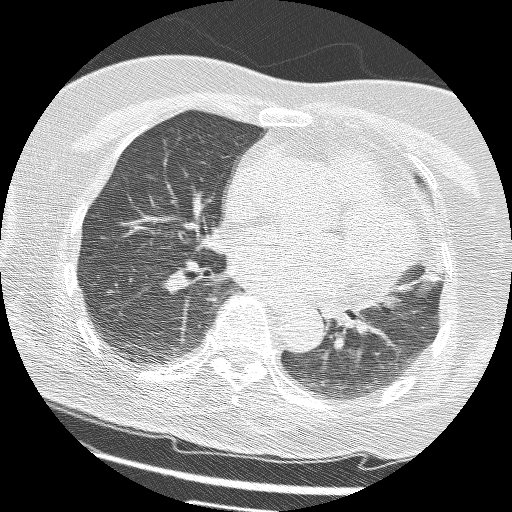
Axial chest CT slice 65 of 161 (counted from the lowest slice); tube voltage 120 kVp, convolution kernel BONE; slices 1.25 mm thick, image width 281 mm.
Pulmonary nodule, outlined by all four readers, two of them on this slice. Box on this slice left=415, top=271, right=440, bottom=296, the union of the readers' outlines on this slice; median longest diameter on this slice 14.1 mm (readers' outlines 12.2–16.0 mm). Ratings, median across the readers with their spread, for the whole nodule: texture 5/5 (solid) from all four readers; margin 4/5 at the median of four readers, spread 3/5 to 5/5 (circumscribed); sphericity 3/5 (ovoid) at the median of four readers, spread 3/5 (ovoid) to 4/5; calcification absent, all four readers agreeing; internal structure soft tissue, all four readers agreeing; subtlety 5/5, all four readers agreeing; malignancy likelihood 5/5, all four readers agreeing. Scale key (1–5): texture non-solid→solid, margin indistinct→circumscribed, sphericity linear→round, subtlety extremely subtle→obvious, malignancy likelihood highly unlikely→highly suspicious of cancer. Box edges are in pixels from the top-left corner of the image.